Axial chest CT slice 148 of 244 (counted from the lowest slice); tube voltage 120 kVp, convolution kernel BONE; slices 1.25 mm thick, image width 373 mm.
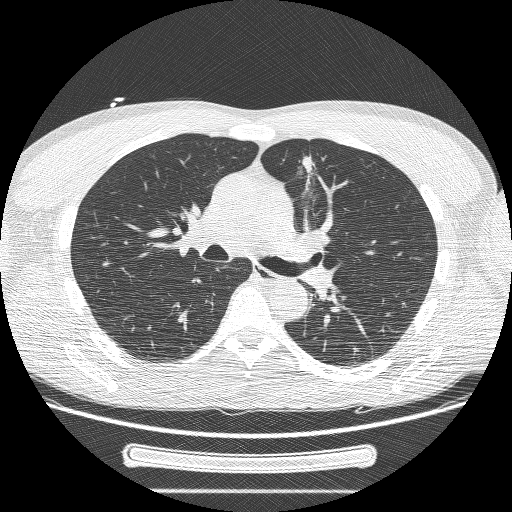
Pulmonary nodule at left=301, top=154, right=317, bottom=173 (box = the union of the readers' outlines on this slice), outlined by three of the four readers; longest diameter on this slice 12.6 mm on average over the three outlines (11.5–14.4 mm). Ratings, by the readers' most common answer with dissent counted, for the whole nodule: texture 5/5 (solid) by two of three readers; the rest gave 3/5 (part-solid) (one); margin split among the readers: 1/5 (indistinct) (one), 2/5 (one), 3/5 (one); sphericity split among the readers: 2/5 (one), 3/5 (ovoid) (one), 4/5 (one); calcification absent from all three readers; internal structure soft tissue from all three readers; subtlety 5/5, all three readers agreeing; most readers (two of three) put malignancy likelihood at 5/5, others 3/5 (one). Scale key (1–5): texture non-solid→solid, margin indistinct→circumscribed, sphericity linear→round, subtlety extremely subtle→obvious, malignancy likelihood highly unlikely→highly suspicious of cancer. Box edges are in pixels from the top-left corner of the image.